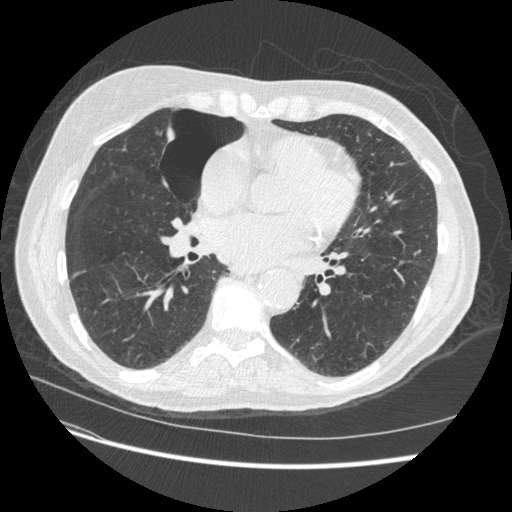
One axial slice (223 of 509, counting up from the lowest) of a chest CT acquired at 120 kVp with the STANDARD kernel; the image is 360 mm wide and the slice is 1.25 mm thick.
Pulmonary nodule at left=398, top=260, right=406, bottom=266 (box = the union of the readers' outlines on this slice), outlined by three of the four readers; median longest diameter on this slice 4.5 mm (readers' outlines 1.0–6.6 mm). Median ratings and the readers' spread, for the whole nodule: texture 5/5 (solid) at the median of three readers, spread 4/5 to 5/5 (solid); median margin 4/5 (readers ranged 3/5 to 5/5 (circumscribed)); sphericity 3/5 (ovoid) at the median of three readers, spread 2/5 to 4/5; calcification absent from all three readers; internal structure soft tissue from all three readers; subtlety 4/5 from all three readers; median malignancy likelihood 3/5 (readers ranged 2–4). Scale key (1–5): texture non-solid→solid, margin indistinct→circumscribed, sphericity linear→round, subtlety extremely subtle→obvious, malignancy likelihood highly unlikely→highly suspicious of cancer. Box edges are in pixels from the top-left corner of the image.